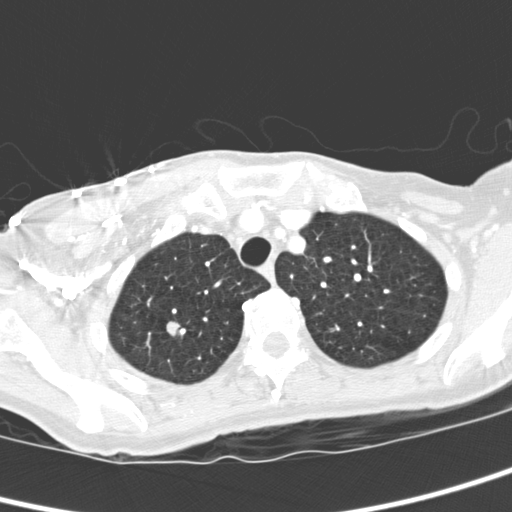
Axial slice 267 of 321 of a chest CT (slice 1 is the lowest), reconstructed with the D kernel at 120 kVp; 2.00 mm slice thickness and 285 mm image width.
Pulmonary nodule at left=166, top=321, right=180, bottom=337 (box = the union of the readers' outlines on this slice), outlined by all four readers; longest diameter on this slice 8.8 mm on average over the four outlines (7.6–9.7 mm). Ratings, by the readers' most common answer with dissent counted, for the whole nodule: texture 5/5 (solid) from all four readers; margin 5/5 (circumscribed) by three of four readers; the rest gave 4/5 (one); most readers (three of four) put sphericity at 4/5, others 3/5 (ovoid) (one); calcification absent from all four readers; internal structure soft tissue from all four readers; subtlety split among the readers: 4/5 (two), 5/5 (two); malignancy likelihood 3/5 by two of four readers; the rest gave 4/5 (one), 5/5 (one). Scale key (1–5): texture non-solid→solid, margin indistinct→circumscribed, sphericity linear→round, subtlety extremely subtle→obvious, malignancy likelihood highly unlikely→highly suspicious of cancer. Box edges are in pixels from the top-left corner of the image.